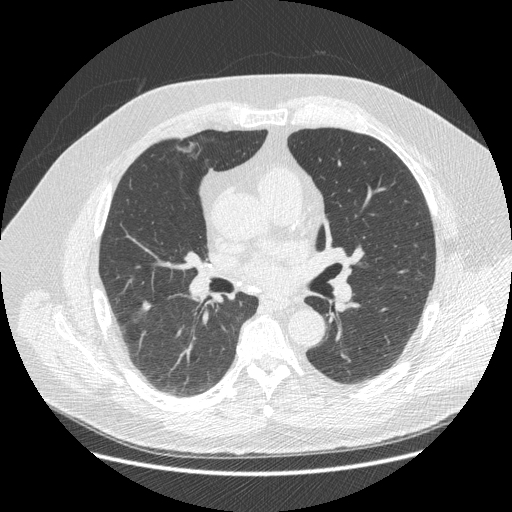
Chest CT, axial plane, 120 kVp, kernel STANDARD. Slice 276/477 from the bottom of the scan; thickness 1.25 mm; image width 400 mm.
Pulmonary nodule, outlined by all four readers, two of them on this slice. Box on this slice left=142, top=301, right=151, bottom=311, the union of the readers' outlines on this slice; median longest diameter on this slice 8.5 mm (readers' outlines 8.2–8.9 mm). Ratings, median across the readers with their spread, for the whole nodule: median texture 4/5 (readers ranged 1/5 (non-solid) to 5/5 (solid)); median margin 3.5/5 (readers ranged 2/5 to 5/5 (circumscribed)); sphericity 2.5/5 at the median of four readers, spread 2/5 to 4/5; calcification absent, all four readers agreeing; internal structure soft tissue, all four readers agreeing; subtlety 4.5/5 at the median of four readers, spread 3–5; median malignancy likelihood 3.5/5 (readers ranged 2–4). Scale key (1–5): texture non-solid→solid, margin indistinct→circumscribed, sphericity linear→round, subtlety extremely subtle→obvious, malignancy likelihood highly unlikely→highly suspicious of cancer. Box edges are in pixels from the top-left corner of the image.